Axial chest CT slice 485 of 764 (counted from the lowest slice); tube voltage 120 kVp, convolution kernel B31f; slices 1.00 mm thick, image width 331 mm.
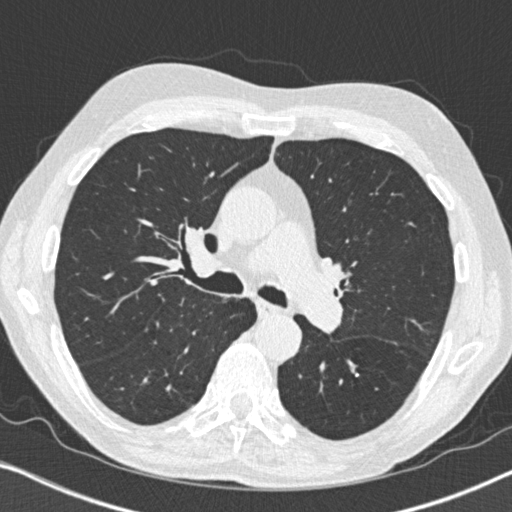
Pulmonary nodule outlined by two of the four readers; box left=355, top=372, right=359, bottom=377 (the union of the readers' outlines on this slice); median longest diameter on this slice 3.4 mm (readers' outlines 2.7–4.1 mm). Median ratings and the readers' spread, for the whole nodule: texture 5/5 (solid), both readers agreeing; margin 5/5 (circumscribed) from both readers; median sphericity 4.5/5 (readers ranged 4/5 to 5/5 (round)); calcification solid calcification, both readers agreeing; internal structure soft tissue, both readers agreeing; subtlety 5/5, both readers agreeing; malignancy likelihood 1/5, both readers agreeing. Scale key (1–5): texture non-solid→solid, margin indistinct→circumscribed, sphericity linear→round, subtlety extremely subtle→obvious, malignancy likelihood highly unlikely→highly suspicious of cancer. Box edges are in pixels from the top-left corner of the image.